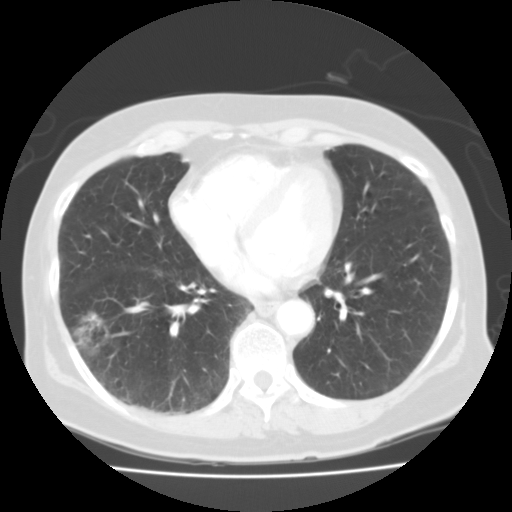
Chest CT, axial plane, 135 kVp, kernel FC01. Slice 50/118 from the bottom of the scan; thickness 3.00 mm; image width 340 mm.
Pulmonary nodule outlined by all four readers; box left=69, top=309, right=111, bottom=357 (the union of the readers' outlines on this slice); longest diameter on this slice 30.8 mm on average over the four outlines (29.9–32.4 mm). The readers' prevailing ratings and who disagreed, for the whole nodule: texture 1/5 (non-solid) by two of four readers; the rest gave 2/5 (one), 3/5 (part-solid) (one); margin 2/5 by two of four readers; the rest gave 1/5 (indistinct) (one), 3/5 (one); most readers (three of four) put sphericity at 4/5, others 5/5 (round) (one); calcification absent, all four readers agreeing; internal structure soft tissue, all four readers agreeing; subtlety 5/5 from all four readers; malignancy likelihood split among the readers: 2/5 (one), 3/5 (one), 4/5 (one), 5/5 (one). Scale key (1–5): texture non-solid→solid, margin indistinct→circumscribed, sphericity linear→round, subtlety extremely subtle→obvious, malignancy likelihood highly unlikely→highly suspicious of cancer. Box edges are in pixels from the top-left corner of the image.